Axial slice 52 of 96 of a chest CT (slice 1 is the lowest), reconstructed with the B45f kernel at 120 kVp; 3.00 mm slice thickness and 330 mm image width.
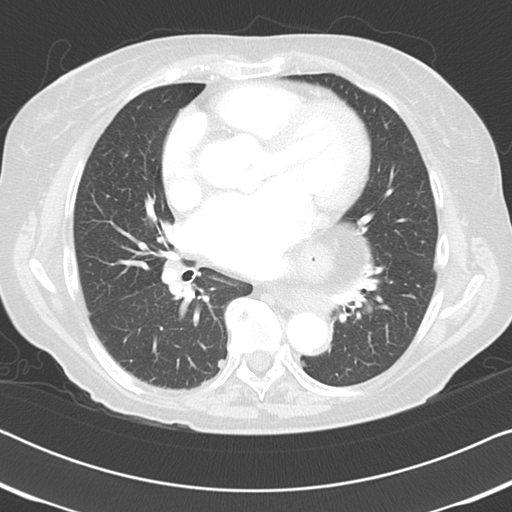
Pulmonary nodule at left=217, top=359, right=225, bottom=369 (box = the union of the readers' outlines on this slice), outlined by all four readers; median longest diameter on this slice 6.1 mm (readers' outlines 6.1–7.8 mm). Median ratings and the readers' spread, for the whole nodule: texture 5/5 (solid), all four readers agreeing; margin 5/5 (circumscribed) from all four readers; median sphericity 3/5 (ovoid) (readers ranged 3/5 (ovoid) to 5/5 (round)); calcification absent, all four readers agreeing; internal structure soft tissue, all four readers agreeing; median subtlety 4/5 (readers ranged 3–5); median malignancy likelihood 3/5 (readers ranged 2–3). Scale key (1–5): texture non-solid→solid, margin indistinct→circumscribed, sphericity linear→round, subtlety extremely subtle→obvious, malignancy likelihood highly unlikely→highly suspicious of cancer. Box edges are in pixels from the top-left corner of the image.